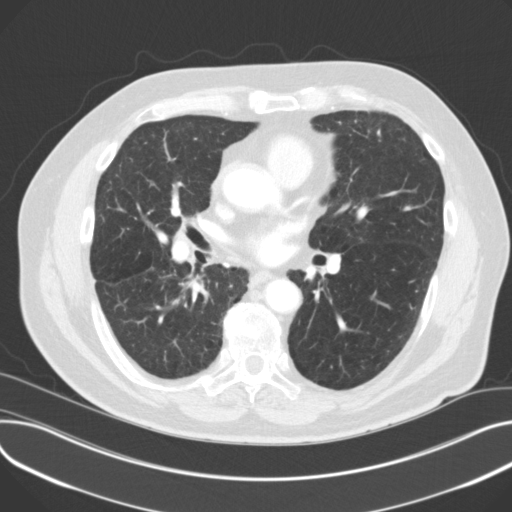
Axial chest CT slice 71 of 129 (counted from the lowest slice); tube voltage 120 kVp, convolution kernel B31f; slices 3.00 mm thick, image width 374 mm.
No nodule 3 mm or larger was outlined here by any reader.